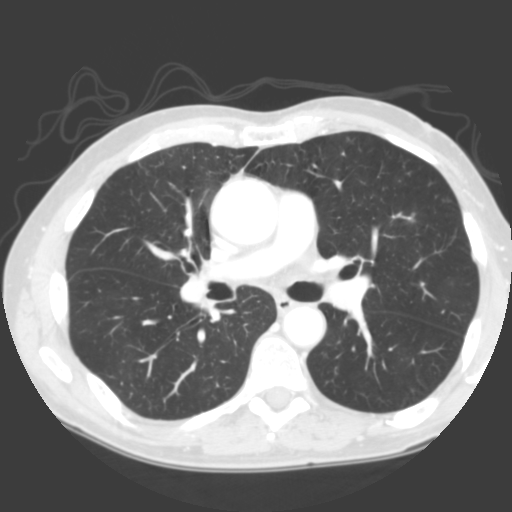
Axial chest CT slice 187 of 335 (counted from the lowest slice); 2.00 mm thick, image width 319 mm. Pulmonary nodule, outlined by three of the four readers, two of them on this slice. Box on this slice left=412, top=213, right=417, bottom=222, the union of the readers' outlines on this slice; longest diameter on this slice 5.9 mm on average over the two outlines (5.7–6.1 mm). The readers' prevailing ratings and who disagreed, for the whole nodule: texture 4/5 by two of three readers; the rest gave 5/5 (solid) (one); margin split among the readers: 2/5 (one), 3/5 (one), 4/5 (one); most readers (two of three) put sphericity at 3/5 (ovoid), others 4/5 (one); calcification absent from all three readers; internal structure soft tissue, all three readers agreeing; most readers (two of three) put subtlety at 3/5, others 5/5 (one); malignancy likelihood split among the readers: 2/5 (one), 3/5 (one), 4/5 (one). Scale key (1–5): texture non-solid→solid, margin indistinct→circumscribed, sphericity linear→round, subtlety extremely subtle→obvious, malignancy likelihood highly unlikely→highly suspicious of cancer. Box edges are in pixels from the top-left corner of the image.
Tube voltage 120 kVp; convolution kernel B.